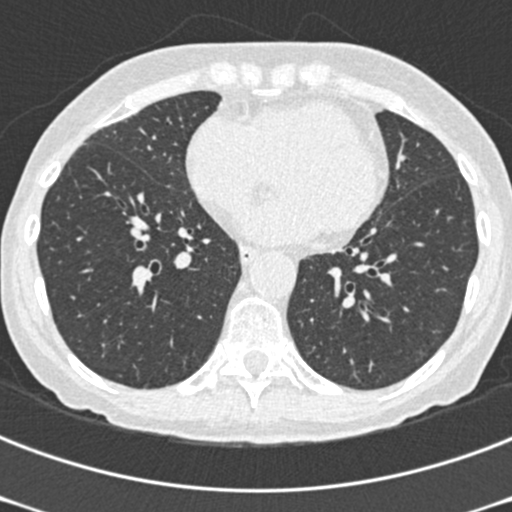
Axial slice 194 of 489 of a chest CT (slice 1 is the lowest), reconstructed with the B30f kernel at 120 kVp; 0.75 mm slice thickness and 290 mm image width.
None of the four readers outlined a nodule of 3 mm or more on this slice.